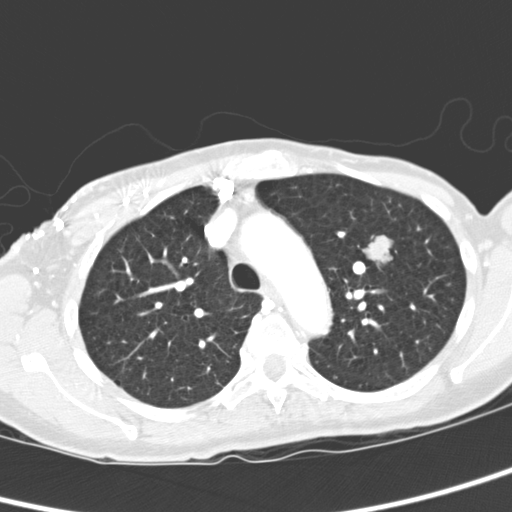
This is axial slice 236 of 321 (slice 1 is the lowest) of a chest CT; the image is 285 mm wide and the slice is 2.00 mm thick. Pulmonary nodule outlined by all four readers; box left=360, top=235, right=395, bottom=266 (the union of the readers' outlines on this slice); longest diameter on this slice 18.6 mm on average over the four outlines (17.1–20.6 mm). The readers' prevailing ratings and who disagreed, for the whole nodule: texture 5/5 (solid) from all four readers; margin 5/5 (circumscribed), all four readers agreeing; sphericity split among the readers: 4/5 (two), 5/5 (round) (two); calcification absent, all four readers agreeing; internal structure soft tissue, all four readers agreeing; subtlety 5/5 from all four readers; malignancy likelihood 5/5 by two of four readers; the rest gave 2/5 (one), 3/5 (one). Scale key (1–5): texture non-solid→solid, margin indistinct→circumscribed, sphericity linear→round, subtlety extremely subtle→obvious, malignancy likelihood highly unlikely→highly suspicious of cancer. Box edges are in pixels from the top-left corner of the image.
Tube voltage 120 kVp; convolution kernel D.